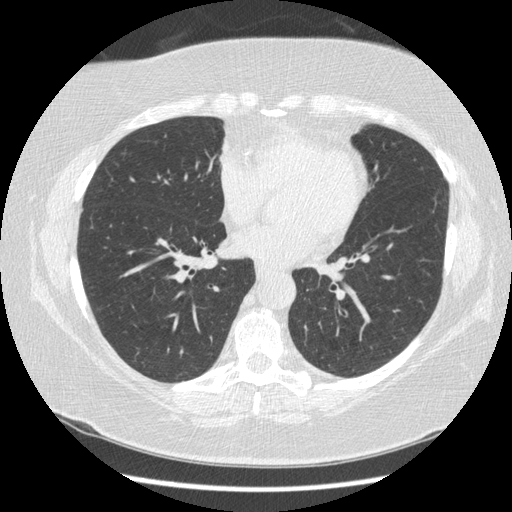
This is axial slice 196 of 481 (slice 1 is the lowest) of a chest CT; the image is 360 mm wide and the slice is 1.25 mm thick. The readers outlined no nodule of 3 mm or more on this slice.
Tube voltage 120 kVp; convolution kernel STANDARD.